Axial slice 58 of 102 of a chest CT (slice 1 is the lowest), reconstructed with the FC01 kernel at 135 kVp; 3.00 mm slice thickness and 331 mm image width.
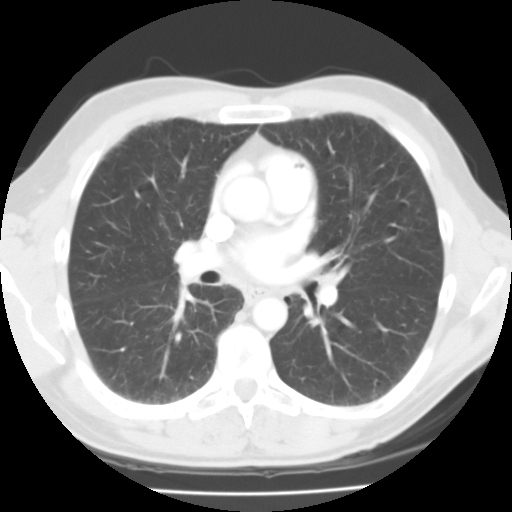
The readers outlined no nodule of 3 mm or more on this slice.